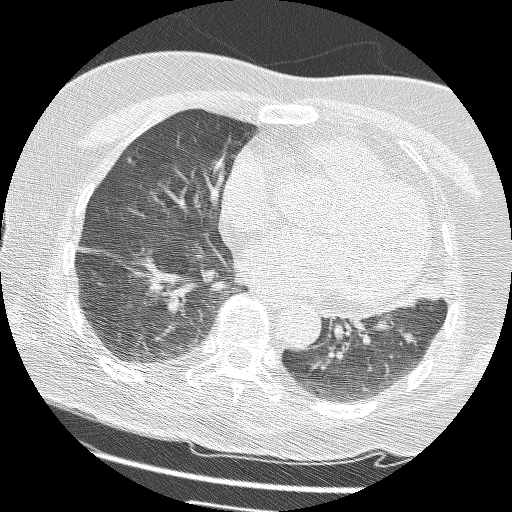
Chest CT, axial plane, 120 kVp, kernel BONE. Slice 58/161 from the bottom of the scan; thickness 1.25 mm; image width 281 mm.
Pulmonary nodule outlined by three of the four readers; box left=402, top=332, right=413, bottom=344 (the union of the readers' outlines on this slice); median longest diameter on this slice 5.5 mm (readers' outlines 4.9–6.8 mm). Ratings, median across the readers with their spread, for the whole nodule: median texture 5/5 (solid) (readers ranged 2/5 to 5/5 (solid)); margin 2/5 at the median of three readers, spread 1/5 (indistinct) to 4/5; median sphericity 4/5 (readers ranged 3/5 (ovoid) to 4/5); calcification absent, all three readers agreeing; internal structure soft tissue from all three readers; median subtlety 1/5 (readers ranged 1–3); malignancy likelihood 3/5, all three readers agreeing. Scale key (1–5): texture non-solid→solid, margin indistinct→circumscribed, sphericity linear→round, subtlety extremely subtle→obvious, malignancy likelihood highly unlikely→highly suspicious of cancer. Box edges are in pixels from the top-left corner of the image.